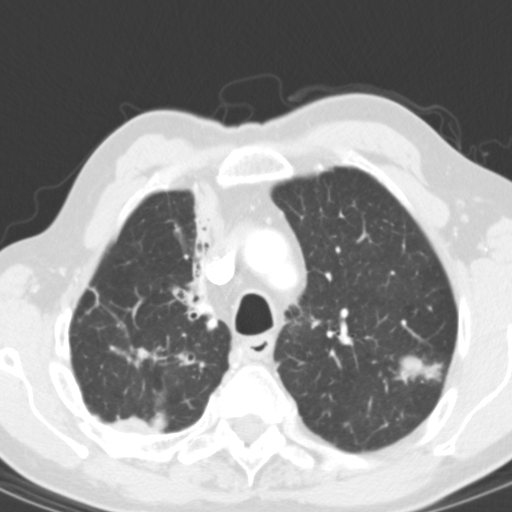
This is axial slice 97 of 127 (slice 1 is the lowest) of a chest CT; the image is 275 mm wide and the slice is 3.00 mm thick. Pulmonary nodule outlined by all four readers; box left=397, top=355, right=444, bottom=385 (the union of the readers' outlines on this slice); the four outlines give a longest diameter on this slice between 24.1 and 26.4 mm. The readers' ratings, as ranges where they differ, for the whole nodule: texture from 4/5 to 5/5 (solid) across the four readers; margin from 2/5 to 5/5 (circumscribed) across the four readers; sphericity from 3/5 (ovoid) to 4/5 across the four readers; calcification absent, all four readers agreeing; internal structure soft tissue, all four readers agreeing; subtlety 4–5/5 (the readers disagree); malignancy likelihood rated between 2 and 5 out of 5 by the four readers. Scale key (1–5): texture non-solid→solid, margin indistinct→circumscribed, sphericity linear→round, subtlety extremely subtle→obvious, malignancy likelihood highly unlikely→highly suspicious of cancer. Box edges are in pixels from the top-left corner of the image.
Tube voltage 120 kVp; convolution kernel B31f.